Chest CT, axial plane, 120 kVp, kernel B30f. Slice 58/376 from the bottom of the scan; thickness 0.75 mm; image width 236 mm.
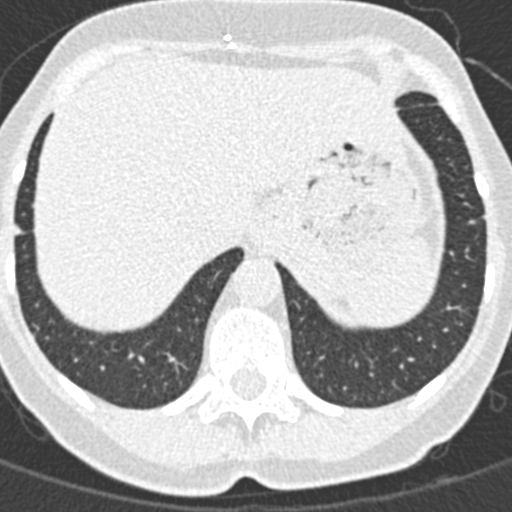
Pulmonary nodule, outlined by all four readers. Box on this slice left=11, top=223, right=24, bottom=237, the union of the readers' outlines on this slice; longest diameter on this slice 5.9 mm on average over the four outlines (5.4–6.2 mm). The readers' prevailing ratings and who disagreed, for the whole nodule: texture 5/5 (solid) by three of four readers; the rest gave 4/5 (one); margin split among the readers: 4/5 (two), 5/5 (circumscribed) (two); sphericity split among the readers: 3/5 (ovoid) (two), 4/5 (two); calcification absent, all four readers agreeing; internal structure soft tissue, all four readers agreeing; subtlety 5/5 by three of four readers; the rest gave 3/5 (one); malignancy likelihood 3/5 by two of four readers; the rest gave 2/5 (one), 4/5 (one). Scale key (1–5): texture non-solid→solid, margin indistinct→circumscribed, sphericity linear→round, subtlety extremely subtle→obvious, malignancy likelihood highly unlikely→highly suspicious of cancer. Box edges are in pixels from the top-left corner of the image.